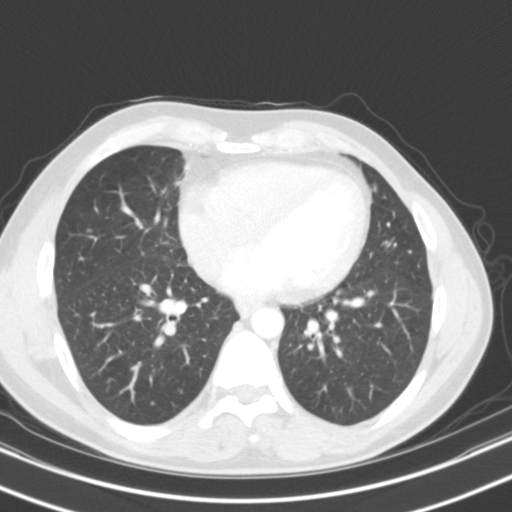
Axial slice 56 of 123 of a chest CT (slice 1 is the lowest), reconstructed with the B31s kernel at 130 kVp; 3.00 mm slice thickness and 331 mm image width.
No nodule of 3 mm or larger was outlined by any of the four readers on this slice.